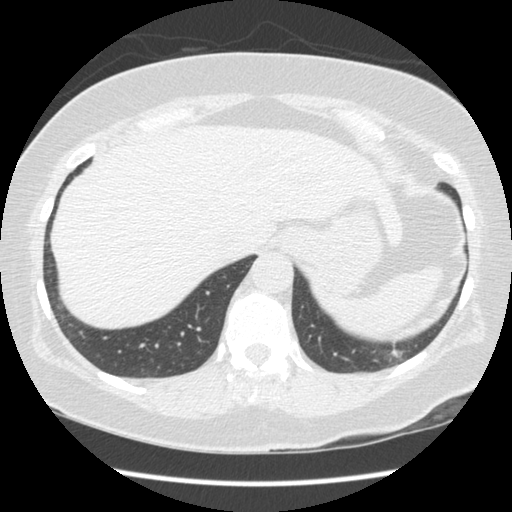
One axial slice (30 of 154, counting up from the lowest) of a chest CT acquired at 120 kVp with the STANDARD kernel; the image is 330 mm wide and the slice is 2.50 mm thick.
Pulmonary nodule at left=391, top=349, right=402, bottom=359 (box = that reader's outline on this slice), outlined by one of the four readers; longest diameter on this slice 7.9 mm. Ratings by that reader, for the whole nodule: texture 3/5 (part-solid); margin 3/5; sphericity 4/5; calcification absent; internal structure soft tissue; subtlety 4/5; malignancy likelihood 1/5. Scale key (1–5): texture non-solid→solid, margin indistinct→circumscribed, sphericity linear→round, subtlety extremely subtle→obvious, malignancy likelihood highly unlikely→highly suspicious of cancer. Box edges are in pixels from the top-left corner of the image.